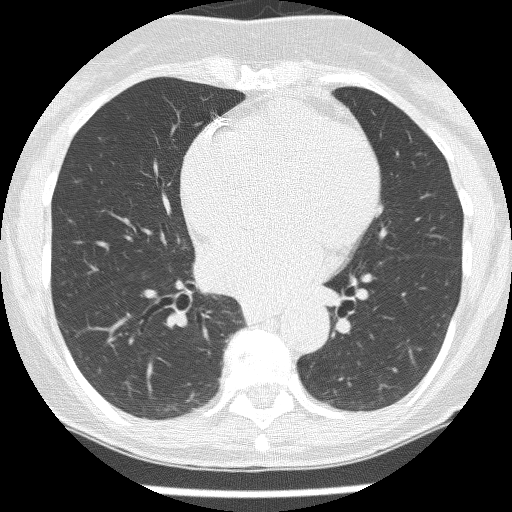
Axial slice 97 of 208 of a chest CT (slice 1 is the lowest), reconstructed with the BONE kernel at 120 kVp; 1.25 mm slice thickness and 263 mm image width.
None of the four readers outlined a nodule of 3 mm or more on this slice.